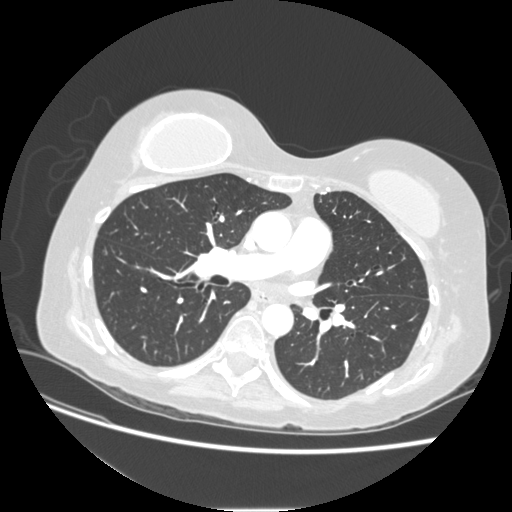
One axial slice (129 of 232, counting up from the lowest) of a chest CT acquired at 120 kVp with the STANDARD kernel; the image is 360 mm wide and the slice is 1.25 mm thick.
This slice carries no reader outline of a nodule 3 mm or larger.